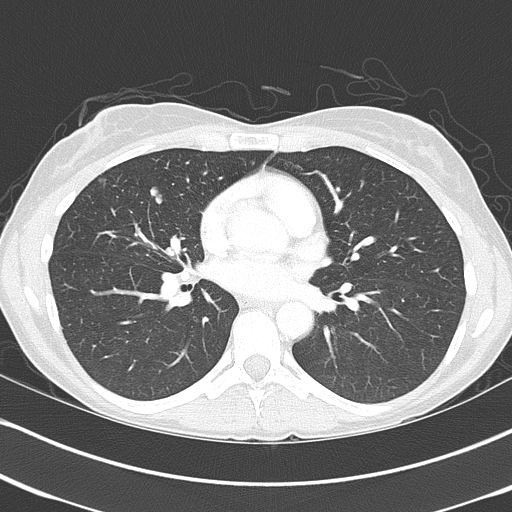
Chest CT, axial plane, 120 kVp, kernel B70f. Slice 207/368 from the bottom of the scan; thickness 2.00 mm; image width 319 mm.
Pulmonary nodule at left=150, top=185, right=163, bottom=204 (box = the union of the readers' outlines on this slice), outlined by all four readers; the four outlines give a longest diameter on this slice between 11.4 and 13.1 mm. Ratings across the readers, for the whole nodule: texture from 4/5 to 5/5 (solid) across the four readers; margin from 3/5 to 5/5 (circumscribed) across the four readers; sphericity from 2/5 to 3/5 (ovoid) across the four readers; calcification: absent (two), non-central calcification (one), solid calcification (one); internal structure soft tissue from all four readers; subtlety 5/5, all four readers agreeing; malignancy likelihood 2–4/5 (the readers disagree). Scale key (1–5): texture non-solid→solid, margin indistinct→circumscribed, sphericity linear→round, subtlety extremely subtle→obvious, malignancy likelihood highly unlikely→highly suspicious of cancer. Box edges are in pixels from the top-left corner of the image.